Axial slice 259 of 503 of a chest CT (slice 1 is the lowest), reconstructed with the STANDARD kernel at 120 kVp; 1.25 mm slice thickness and 380 mm image width.
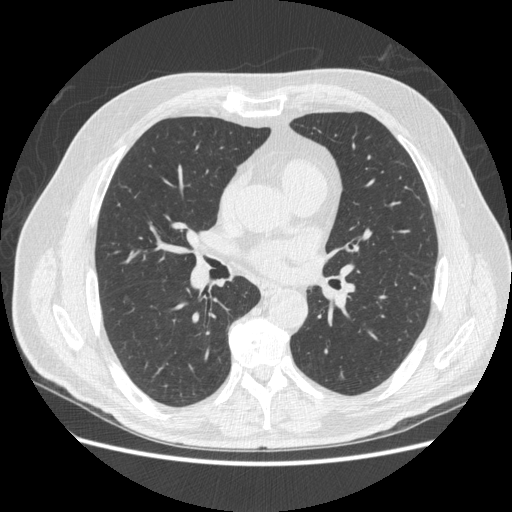
Pulmonary nodule at left=123, top=295, right=130, bottom=305 (box = the union of the readers' outlines on this slice), outlined by three of the four readers; median longest diameter on this slice 7.3 mm (readers' outlines 5.7–7.6 mm). Median ratings and the readers' spread, for the whole nodule: texture 1/5 (non-solid) at the median of three readers, spread 1/5 (non-solid) to 4/5; margin 2/5 at the median of three readers, spread 2/5 to 4/5; sphericity 4/5 at the median of three readers, spread 3/5 (ovoid) to 4/5; calcification absent, all three readers agreeing; internal structure soft tissue from all three readers; subtlety 2/5 at the median of three readers, spread 1–4; malignancy likelihood 3/5 at the median of three readers, spread 3–4. Scale key (1–5): texture non-solid→solid, margin indistinct→circumscribed, sphericity linear→round, subtlety extremely subtle→obvious, malignancy likelihood highly unlikely→highly suspicious of cancer. Box edges are in pixels from the top-left corner of the image.